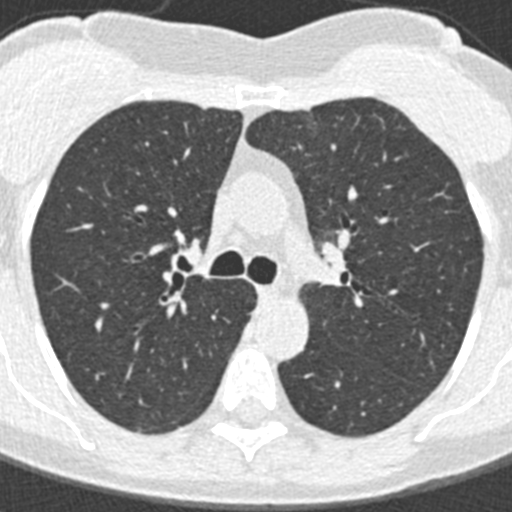
One axial slice (255 of 376, counting up from the lowest) of a chest CT acquired at 120 kVp with the B30f kernel; the image is 236 mm wide and the slice is 0.75 mm thick.
This slice carries no reader outline of a nodule 3 mm or larger.